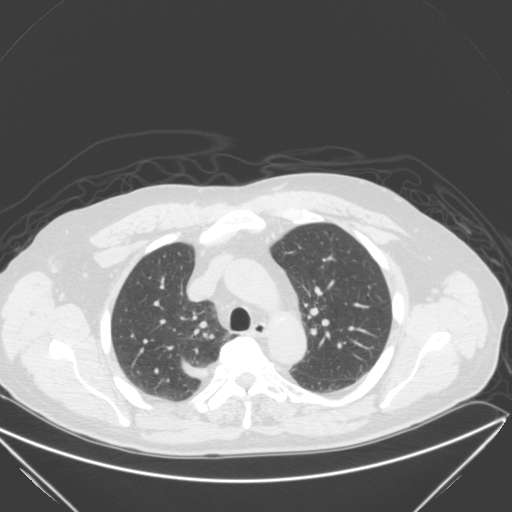
This is axial slice 195 of 280 (slice 1 is the lowest) of a chest CT; the image is 412 mm wide and the slice is 2.00 mm thick. Pulmonary nodule, outlined by one of the four readers. Box on this slice left=209, top=335, right=214, bottom=339, that reader's outline on this slice; longest diameter on this slice 4.7 mm. Ratings by that reader, for the whole nodule: texture 5/5 (solid); margin 5/5 (circumscribed); sphericity 5/5 (round); calcification absent; internal structure soft tissue; subtlety 5/5; malignancy likelihood 3/5. Scale key (1–5): texture non-solid→solid, margin indistinct→circumscribed, sphericity linear→round, subtlety extremely subtle→obvious, malignancy likelihood highly unlikely→highly suspicious of cancer. Box edges are in pixels from the top-left corner of the image.
Tube voltage 120 kVp; convolution kernel B.